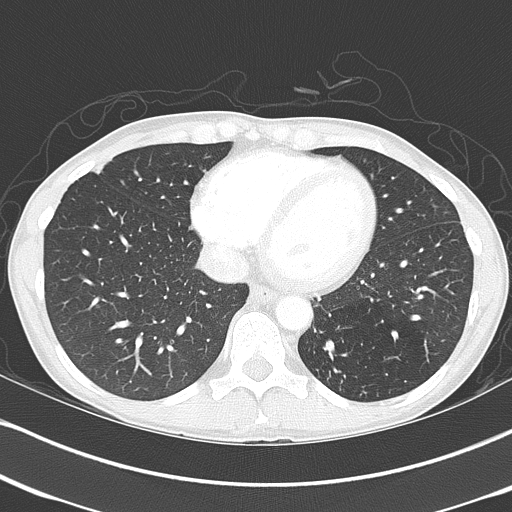
One axial slice (150 of 368, counting up from the lowest) of a chest CT acquired at 120 kVp with the B70f kernel; the image is 319 mm wide and the slice is 2.00 mm thick.
Pulmonary nodule outlined by all four readers, one of them on this slice; box left=93, top=163, right=104, bottom=173 (the one reader's outline on this slice); longest diameter on this slice 8.1 mm. The readers' ratings, as ranges where they differ, for the whole nodule: texture 5/5 (solid), all four readers agreeing; margin from 2/5 to 5/5 (circumscribed) across the four readers; sphericity from 2/5 to 3/5 (ovoid) across the four readers; calcification split among the readers: laminated calcification (one), absent (one), popcorn calcification (one), non-central calcification (one); internal structure soft tissue, all four readers agreeing; subtlety 5/5 from all four readers; malignancy likelihood rated between 1 and 5 out of 5 by the four readers. Scale key (1–5): texture non-solid→solid, margin indistinct→circumscribed, sphericity linear→round, subtlety extremely subtle→obvious, malignancy likelihood highly unlikely→highly suspicious of cancer. Box edges are in pixels from the top-left corner of the image.